Axial slice 179 of 248 of a chest CT (slice 1 is the lowest), reconstructed with the STANDARD kernel at 120 kVp; 1.25 mm slice thickness and 360 mm image width.
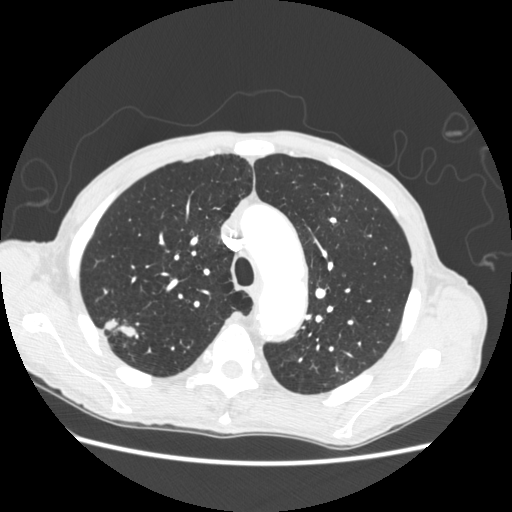
Pulmonary nodule at left=103, top=317, right=140, bottom=340 (box = the union of the readers' outlines on this slice), outlined by all four readers; the four outlines give a longest diameter on this slice between 22.9 and 26.9 mm. The readers' ratings, as ranges where they differ, for the whole nodule: texture 5/5 (solid) from all four readers; margin from 2/5 to 5/5 (circumscribed) across the four readers; sphericity from 3/5 (ovoid) to 4/5 across the four readers; calcification absent from all four readers; internal structure soft tissue from all four readers; subtlety 5/5, all four readers agreeing; malignancy likelihood from 3/5 to 5/5 across the four readers. Scale key (1–5): texture non-solid→solid, margin indistinct→circumscribed, sphericity linear→round, subtlety extremely subtle→obvious, malignancy likelihood highly unlikely→highly suspicious of cancer. Box edges are in pixels from the top-left corner of the image.